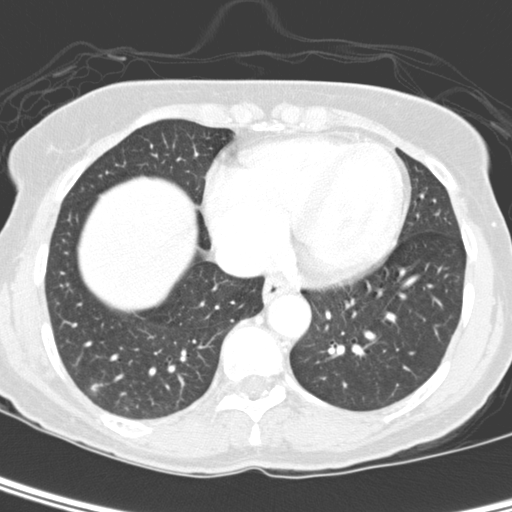
Slice 176/350 of a chest CT, counting up from the lowest; image width 278 mm, slice thickness 2.00 mm. Pulmonary nodule, outlined by two of the four readers. Box on this slice left=89, top=382, right=101, bottom=393, the union of the readers' outlines on this slice; longest diameter on this slice 6.9 mm on average over the two outlines (6.8–7.0 mm). Ratings, by the readers' most common answer with dissent counted, for the whole nodule: texture split among the readers: 1/5 (non-solid) (one), 3/5 (part-solid) (one); margin split among the readers: 1/5 (indistinct) (one), 2/5 (one); sphericity 3/5 (ovoid) from both readers; calcification absent, both readers agreeing; internal structure soft tissue from both readers; subtlety 2/5 from both readers; malignancy likelihood 3/5 from both readers. Scale key (1–5): texture non-solid→solid, margin indistinct→circumscribed, sphericity linear→round, subtlety extremely subtle→obvious, malignancy likelihood highly unlikely→highly suspicious of cancer. Box edges are in pixels from the top-left corner of the image.
Acquired at 120 kVp and reconstructed with the D kernel.